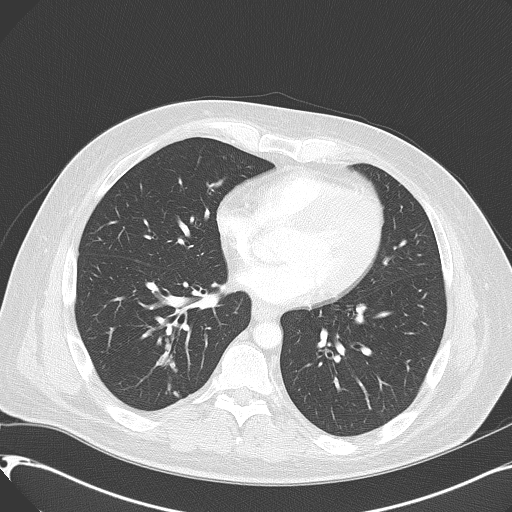
One axial slice (239 of 416, counting up from the lowest) of a chest CT acquired at 120 kVp with the B70f kernel; the image is 370 mm wide and the slice is 2.00 mm thick.
Pulmonary nodule at left=159, top=352, right=173, bottom=366 (box = the union of the readers' outlines on this slice), outlined by two of the four readers; longest diameter on this slice 9.4 mm on average over the two outlines (7.8–11.0 mm). Ratings, by the readers' most common answer with dissent counted, for the whole nodule: texture 5/5 (solid), both readers agreeing; margin split among the readers: 4/5 (one), 5/5 (circumscribed) (one); sphericity 4/5, both readers agreeing; calcification absent from both readers; internal structure soft tissue, both readers agreeing; subtlety split among the readers: 4/5 (one), 5/5 (one); malignancy likelihood split among the readers: 4/5 (one), 5/5 (one). Scale key (1–5): texture non-solid→solid, margin indistinct→circumscribed, sphericity linear→round, subtlety extremely subtle→obvious, malignancy likelihood highly unlikely→highly suspicious of cancer. Box edges are in pixels from the top-left corner of the image.